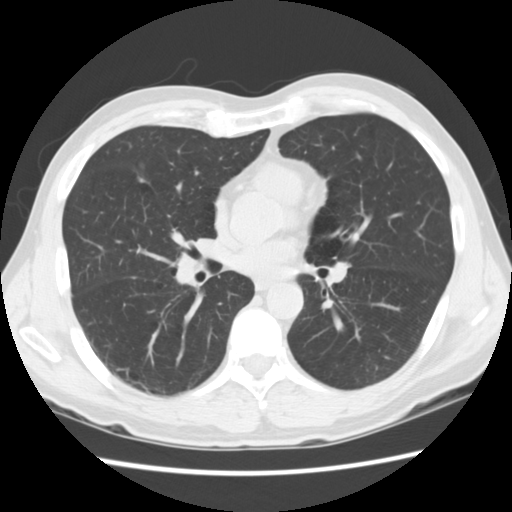
Chest CT, axial plane, 120 kVp, kernel STANDARD. Slice 78/161 from the bottom of the scan; thickness 2.50 mm; image width 340 mm.
Pulmonary nodule at left=138, top=162, right=145, bottom=172 (box = the union of the readers' outlines on this slice), outlined by all four readers, three of them on this slice; the three outlines give a longest diameter on this slice between 3.6 and 7.4 mm. Ratings across the readers, for the whole nodule: texture 5/5 (solid) from all four readers; margin from 4/5 to 5/5 (circumscribed) across the four readers; sphericity from 2/5 to 5/5 (round) across the four readers; calcification absent, all four readers agreeing; internal structure soft tissue, all four readers agreeing; subtlety 3–5/5 (the readers disagree); malignancy likelihood 2–4/5 (the readers disagree). Scale key (1–5): texture non-solid→solid, margin indistinct→circumscribed, sphericity linear→round, subtlety extremely subtle→obvious, malignancy likelihood highly unlikely→highly suspicious of cancer. Box edges are in pixels from the top-left corner of the image.